One axial slice (26 of 87, counting up from the lowest) of a chest CT acquired at 135 kVp with the FC01 kernel; the image is 333 mm wide and the slice is 3.00 mm thick.
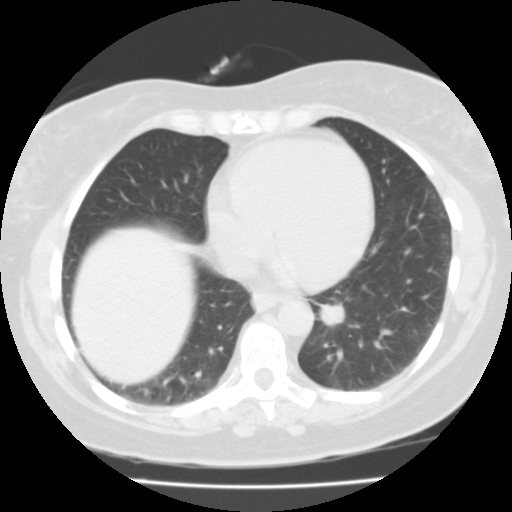
Pulmonary nodule at left=316, top=303, right=347, bottom=327 (box = the union of the readers' outlines on this slice), outlined by all four readers; longest diameter on this slice 19.3 mm on average over the four outlines (17.2–21.1 mm). The readers' prevailing ratings and who disagreed, for the whole nodule: most readers (three of four) put texture at 5/5 (solid), others 4/5 (one); margin 4/5 by two of four readers; the rest gave 2/5 (one), 3/5 (one); sphericity 4/5 from all four readers; calcification absent from all four readers; internal structure soft tissue from all four readers; subtlety split among the readers: 4/5 (two), 5/5 (two); malignancy likelihood 3/5 by two of four readers; the rest gave 4/5 (one), 5/5 (one). Scale key (1–5): texture non-solid→solid, margin indistinct→circumscribed, sphericity linear→round, subtlety extremely subtle→obvious, malignancy likelihood highly unlikely→highly suspicious of cancer. Box edges are in pixels from the top-left corner of the image.